Chest CT, axial plane, 120 kVp, kernel STANDARD. Slice 117/362 from the bottom of the scan; thickness 1.25 mm; image width 320 mm.
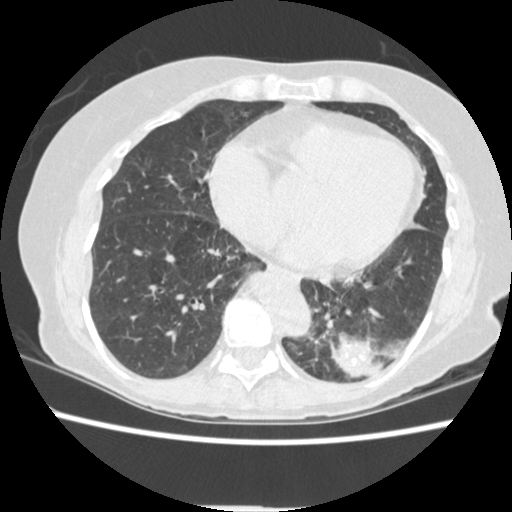
Pulmonary nodule at left=331, top=333, right=385, bottom=376 (box = that reader's outline on this slice), outlined by one of the four readers; longest diameter on this slice 34.1 mm. That reader's ratings, for the whole nodule: texture 5/5 (solid); margin 3/5; sphericity 4/5; calcification absent; internal structure soft tissue; subtlety 5/5; malignancy likelihood 4/5. Scale key (1–5): texture non-solid→solid, margin indistinct→circumscribed, sphericity linear→round, subtlety extremely subtle→obvious, malignancy likelihood highly unlikely→highly suspicious of cancer. Box edges are in pixels from the top-left corner of the image.